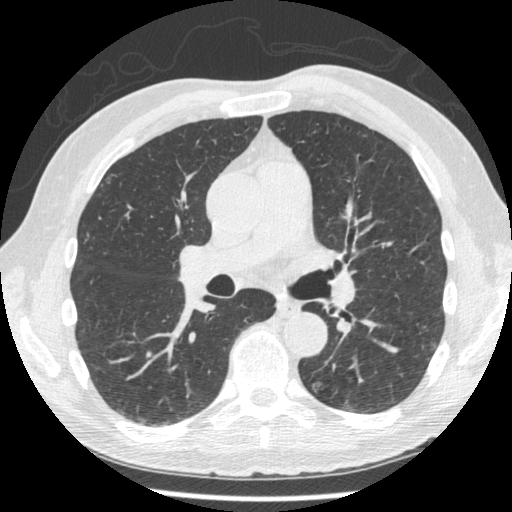
One axial slice (262 of 481, counting up from the lowest) of a chest CT acquired at 120 kVp with the STANDARD kernel; the image is 340 mm wide and the slice is 1.25 mm thick.
Pulmonary nodule outlined by three of the four readers; box left=312, top=381, right=323, bottom=394 (the union of the readers' outlines on this slice); longest diameter on this slice 8.4 mm on average over the three outlines (6.6–9.6 mm). The readers' prevailing ratings and who disagreed, for the whole nodule: texture split among the readers: 2/5 (one), 3/5 (part-solid) (one), 4/5 (one); most readers (two of three) put margin at 2/5, others 4/5 (one); sphericity split among the readers: 2/5 (one), 3/5 (ovoid) (one), 4/5 (one); calcification absent, all three readers agreeing; internal structure soft tissue from all three readers; most readers (two of three) put subtlety at 3/5, others 4/5 (one); malignancy likelihood split among the readers: 1/5 (one), 2/5 (one), 3/5 (one). Scale key (1–5): texture non-solid→solid, margin indistinct→circumscribed, sphericity linear→round, subtlety extremely subtle→obvious, malignancy likelihood highly unlikely→highly suspicious of cancer. Box edges are in pixels from the top-left corner of the image.